Axial chest CT slice 211 of 290 (counted from the lowest slice); tube voltage 120 kVp, convolution kernel D; slices 2.00 mm thick, image width 332 mm.
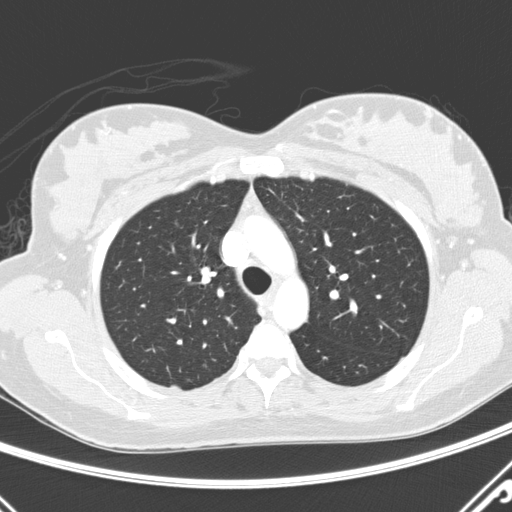
Pulmonary nodule, outlined by one of the four readers. Box on this slice left=171, top=385, right=182, bottom=390, that reader's outline on this slice; longest diameter on this slice 7.8 mm. That reader's ratings, for the whole nodule: texture 4/5; margin 4/5; sphericity 4/5; calcification absent; internal structure soft tissue; subtlety 5/5; malignancy likelihood 3/5. Scale key (1–5): texture non-solid→solid, margin indistinct→circumscribed, sphericity linear→round, subtlety extremely subtle→obvious, malignancy likelihood highly unlikely→highly suspicious of cancer. Box edges are in pixels from the top-left corner of the image.